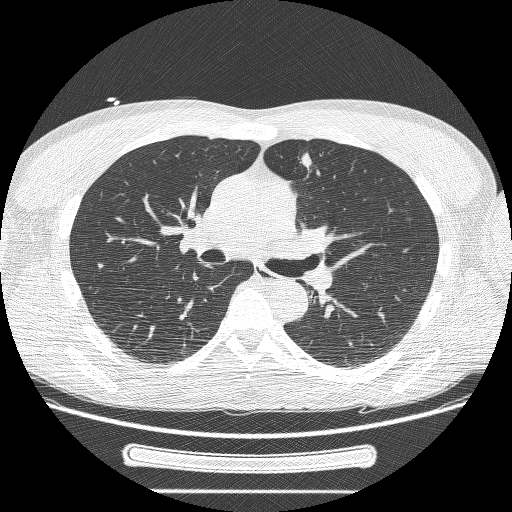
Axial slice 145 of 244 of a chest CT (slice 1 is the lowest), reconstructed with the BONE kernel at 120 kVp; 1.25 mm slice thickness and 373 mm image width.
Pulmonary nodule, outlined by three of the four readers. Box on this slice left=299, top=151, right=313, bottom=168, the union of the readers' outlines on this slice; the three outlines give a longest diameter on this slice between 10.8 and 11.9 mm. The readers' ratings, as ranges where they differ, for the whole nodule: texture from 3/5 (part-solid) to 5/5 (solid) across the three readers; margin from 1/5 (indistinct) to 3/5 across the three readers; sphericity from 2/5 to 4/5 across the three readers; calcification absent from all three readers; internal structure soft tissue, all three readers agreeing; subtlety 5/5 from all three readers; malignancy likelihood 3–5/5 (the readers disagree). Scale key (1–5): texture non-solid→solid, margin indistinct→circumscribed, sphericity linear→round, subtlety extremely subtle→obvious, malignancy likelihood highly unlikely→highly suspicious of cancer. Box edges are in pixels from the top-left corner of the image.